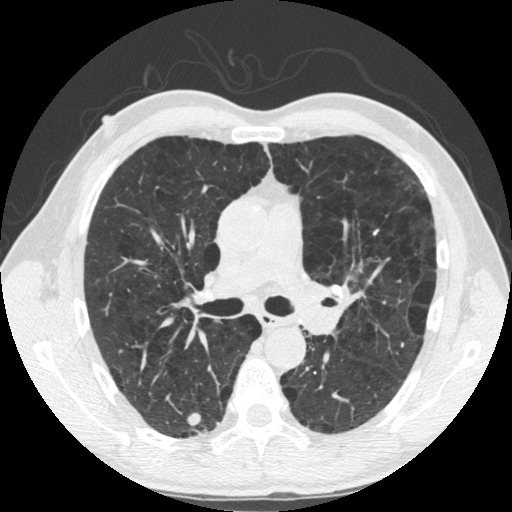
Chest CT, axial plane, 120 kVp, kernel STANDARD. Slice 319/535 from the bottom of the scan; thickness 1.25 mm; image width 340 mm.
Two pulmonary nodules on this slice, listed from the image's left to its right. (1) Pulmonary nodule outlined by all four readers; box left=186, top=413, right=201, bottom=428 (the union of the readers' outlines on this slice); median longest diameter on this slice 9.9 mm (readers' outlines 9.9–11.1 mm). Ratings, median across the readers with their spread, for the whole nodule: texture 5/5 (solid) from all four readers; margin 5/5 (circumscribed), all four readers agreeing; median sphericity 4.5/5 (readers ranged 3/5 (ovoid) to 5/5 (round)); calcification: absent (three), laminated calcification (one); internal structure soft tissue, all four readers agreeing; subtlety 5/5 from all four readers; malignancy likelihood 2.5/5 at the median of four readers, spread 1–5. (2) Pulmonary nodule at left=373, top=229, right=379, bottom=236 (box = the union of the readers' outlines on this slice), outlined by all four readers; median longest diameter on this slice 4.3 mm (readers' outlines 4.3–5.4 mm). Ratings, median across the readers with their spread, for the whole nodule: texture 5/5 (solid) from all four readers; margin 5/5 (circumscribed) from all four readers; sphericity 2.5/5 at the median of four readers, spread 2/5 to 3/5 (ovoid); calcification solid calcification from all four readers; internal structure soft tissue, all four readers agreeing; median subtlety 4.5/5 (readers ranged 4–5); malignancy likelihood 1/5 from all four readers. Scale key (1–5): texture non-solid→solid, margin indistinct→circumscribed, sphericity linear→round, subtlety extremely subtle→obvious, malignancy likelihood highly unlikely→highly suspicious of cancer. Box edges are in pixels from the top-left corner of the image.